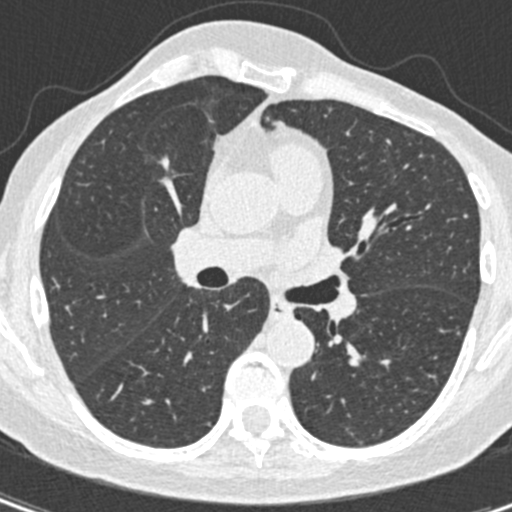
Axial chest CT slice 237 of 408 (counted from the lowest slice); 0.75 mm thick, image width 272 mm. Pulmonary nodule, outlined by one of the four readers. Box on this slice left=463, top=214, right=468, bottom=218, that reader's outline on this slice; longest diameter on this slice 3.1 mm. Ratings by that reader, for the whole nodule: texture 5/5 (solid); margin 5/5 (circumscribed); sphericity 5/5 (round); calcification absent; internal structure soft tissue; subtlety 5/5; malignancy likelihood 2/5. Scale key (1–5): texture non-solid→solid, margin indistinct→circumscribed, sphericity linear→round, subtlety extremely subtle→obvious, malignancy likelihood highly unlikely→highly suspicious of cancer. Box edges are in pixels from the top-left corner of the image.
Scan settings: 120 kVp, B30f reconstruction kernel.